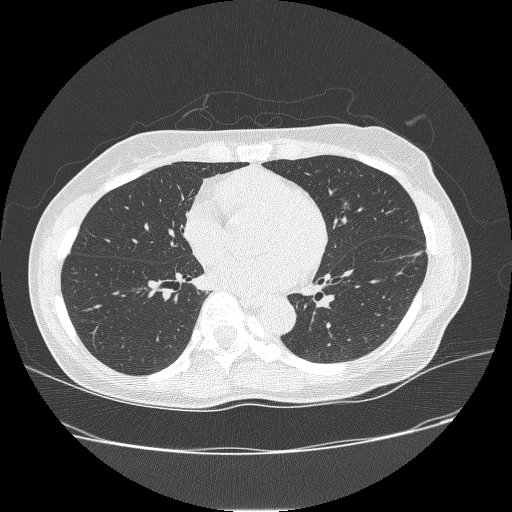
One axial slice (122 of 238, counting up from the lowest) of a chest CT acquired at 120 kVp with the BONE kernel; the image is 360 mm wide and the slice is 1.25 mm thick.
Pulmonary nodule outlined by three of the four readers; box left=341, top=200, right=351, bottom=210 (the union of the readers' outlines on this slice); median longest diameter on this slice 7.9 mm (readers' outlines 7.9–8.0 mm). Ratings, median across the readers with their spread, for the whole nodule: texture 1/5 (non-solid) from all three readers; margin 1/5 (indistinct), all three readers agreeing; median sphericity 4/5 (readers ranged 4/5 to 5/5 (round)); calcification absent from all three readers; internal structure soft tissue from all three readers; subtlety 3/5 at the median of three readers, spread 2–4; median malignancy likelihood 4/5 (readers ranged 3–4). Scale key (1–5): texture non-solid→solid, margin indistinct→circumscribed, sphericity linear→round, subtlety extremely subtle→obvious, malignancy likelihood highly unlikely→highly suspicious of cancer. Box edges are in pixels from the top-left corner of the image.